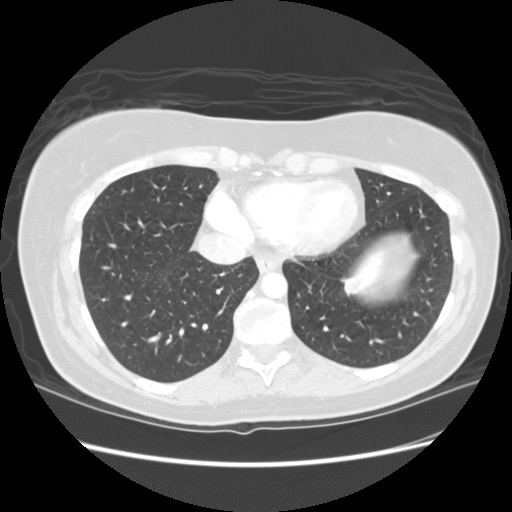
This is axial slice 33 of 123 (slice 1 is the lowest) of a chest CT; the image is 360 mm wide and the slice is 2.50 mm thick. Pulmonary nodule at left=342, top=278, right=364, bottom=297 (box = the union of the readers' outlines on this slice), outlined by all four readers; median longest diameter on this slice 14.0 mm (readers' outlines 11.0–14.6 mm). Ratings, median across the readers with their spread, for the whole nodule: texture 5/5 (solid), all four readers agreeing; median margin 4.5/5 (readers ranged 4/5 to 5/5 (circumscribed)); median sphericity 4/5 (readers ranged 2/5 to 5/5 (round)); calcification absent, all four readers agreeing; internal structure soft tissue from all four readers; subtlety 4.5/5 at the median of four readers, spread 2–5; median malignancy likelihood 3.5/5 (readers ranged 2–5). Scale key (1–5): texture non-solid→solid, margin indistinct→circumscribed, sphericity linear→round, subtlety extremely subtle→obvious, malignancy likelihood highly unlikely→highly suspicious of cancer. Box edges are in pixels from the top-left corner of the image.
Scan settings: 120 kVp, STANDARD reconstruction kernel.